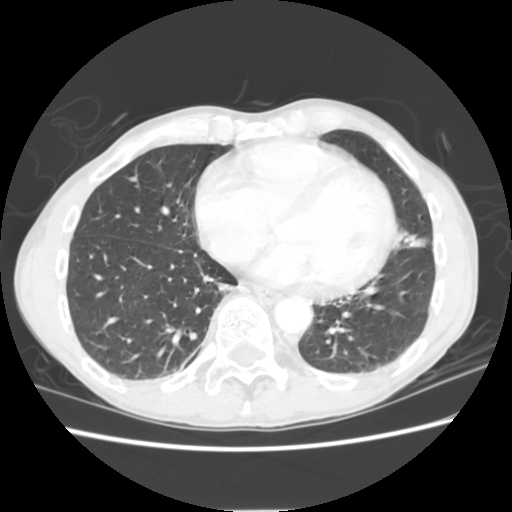
Slice 78/255 of a chest CT, counting up from the lowest; image width 340 mm, slice thickness 2.50 mm. Pulmonary nodule, outlined by one of the four readers. Box on this slice left=128, top=177, right=137, bottom=182, that reader's outline on this slice; longest diameter on this slice 6.5 mm. That reader's ratings, for the whole nodule: texture 5/5 (solid); margin 5/5 (circumscribed); sphericity 3/5 (ovoid); calcification absent; internal structure soft tissue; subtlety 4/5; malignancy likelihood 2/5. Scale key (1–5): texture non-solid→solid, margin indistinct→circumscribed, sphericity linear→round, subtlety extremely subtle→obvious, malignancy likelihood highly unlikely→highly suspicious of cancer. Box edges are in pixels from the top-left corner of the image.
Tube voltage 120 kVp; convolution kernel STANDARD.